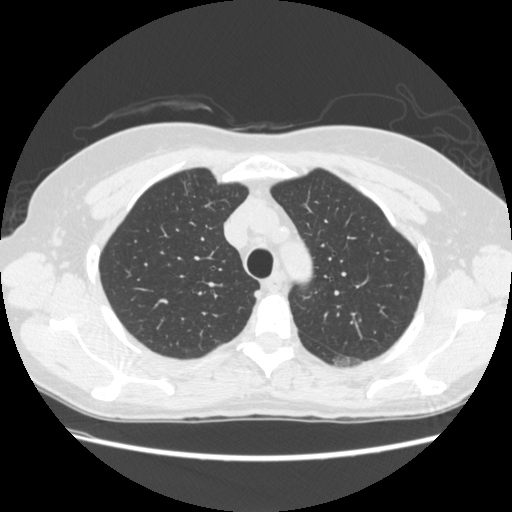
Axial chest CT slice 194 of 261 (counted from the lowest slice); tube voltage 120 kVp, convolution kernel STANDARD; slices 1.25 mm thick, image width 349 mm.
Pulmonary nodule, outlined by two of the four readers. Box on this slice left=332, top=353, right=363, bottom=367, the union of the readers' outlines on this slice; longest diameter on this slice 20.6–21.4 mm across the two outlines. The readers' ratings, as ranges where they differ, for the whole nodule: texture from 1/5 (non-solid) to 2/5 across the two readers; margin from 1/5 (indistinct) to 2/5 across the two readers; sphericity from 3/5 (ovoid) to 5/5 (round) across the two readers; calcification absent, both readers agreeing; internal structure soft tissue, both readers agreeing; subtlety rated between 1 and 2 out of 5 by the two readers; malignancy likelihood 4–5/5 (the readers disagree). Scale key (1–5): texture non-solid→solid, margin indistinct→circumscribed, sphericity linear→round, subtlety extremely subtle→obvious, malignancy likelihood highly unlikely→highly suspicious of cancer. Box edges are in pixels from the top-left corner of the image.